One axial slice (139 of 445, counting up from the lowest) of a chest CT acquired at 120 kVp with the C kernel; the image is 346 mm wide and the slice is 1.50 mm thick.
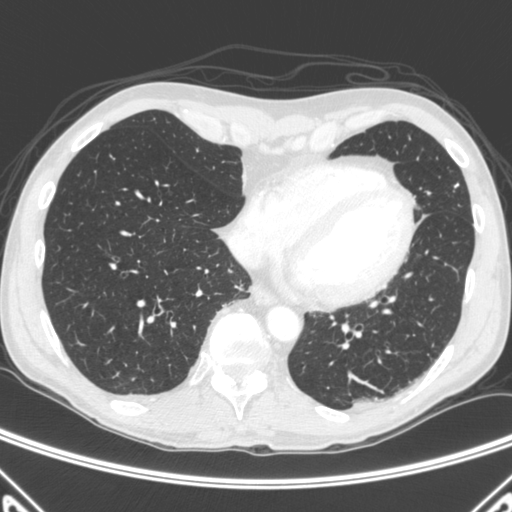
Pulmonary nodule outlined by all four readers; box left=454, top=183, right=459, bottom=188 (the union of the readers' outlines on this slice); longest diameter on this slice 3.4–4.3 mm across the four outlines. Ratings across the readers, for the whole nodule: texture from 4/5 to 5/5 (solid) across the four readers; margin 5/5 (circumscribed), all four readers agreeing; sphericity from 4/5 to 5/5 (round) across the four readers; calcification: solid calcification (three), central calcification (one); internal structure soft tissue from all four readers; subtlety 5/5, all four readers agreeing; malignancy likelihood 1/5 from all four readers. Scale key (1–5): texture non-solid→solid, margin indistinct→circumscribed, sphericity linear→round, subtlety extremely subtle→obvious, malignancy likelihood highly unlikely→highly suspicious of cancer. Box edges are in pixels from the top-left corner of the image.